Axial chest CT slice 135 of 290 (counted from the lowest slice); tube voltage 120 kVp, convolution kernel C; slices 2.00 mm thick, image width 349 mm.
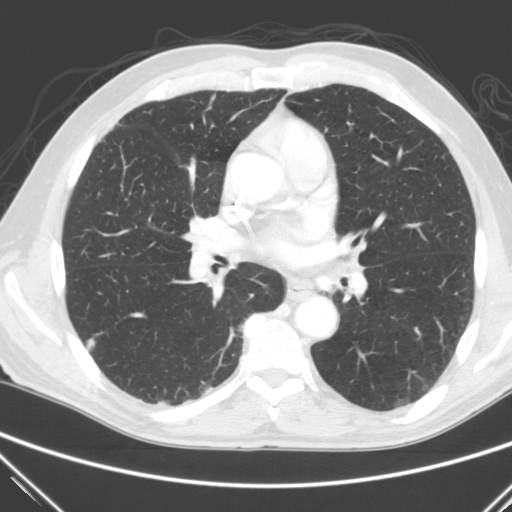
Pulmonary nodule at left=84, top=337, right=96, bottom=350 (box = the union of the readers' outlines on this slice), outlined by two of the four readers; longest diameter on this slice 9.8 mm on average over the two outlines (9.5–10.1 mm). Ratings, by the readers' most common answer with dissent counted, for the whole nodule: texture split among the readers: 4/5 (one), 5/5 (solid) (one); margin 4/5 from both readers; sphericity 4/5 from both readers; calcification absent, both readers agreeing; internal structure soft tissue from both readers; subtlety 4/5, both readers agreeing; malignancy likelihood split among the readers: 1/5 (one), 4/5 (one). Scale key (1–5): texture non-solid→solid, margin indistinct→circumscribed, sphericity linear→round, subtlety extremely subtle→obvious, malignancy likelihood highly unlikely→highly suspicious of cancer. Box edges are in pixels from the top-left corner of the image.